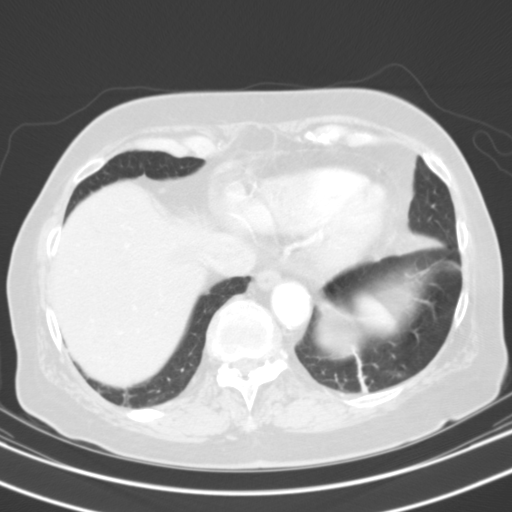
Slice 32/109 of a chest CT, counting up from the lowest; image width 322 mm, slice thickness 3.00 mm. Pulmonary nodule, outlined by all four readers, one of them on this slice. Box on this slice left=397, top=371, right=402, bottom=377, the one reader's outline on this slice; longest diameter on this slice 4.2 mm. Median ratings and the readers' spread, for the whole nodule: texture 5/5 (solid) from all four readers; margin 5/5 (circumscribed) from all four readers; sphericity 5/5 (round) at the median of four readers, spread 4/5 to 5/5 (round); calcification solid calcification from all four readers; internal structure soft tissue from all four readers; subtlety 5/5 from all four readers; malignancy likelihood 1/5 from all four readers. Scale key (1–5): texture non-solid→solid, margin indistinct→circumscribed, sphericity linear→round, subtlety extremely subtle→obvious, malignancy likelihood highly unlikely→highly suspicious of cancer. Box edges are in pixels from the top-left corner of the image.
Scan settings: 130 kVp, B31s reconstruction kernel.